Axial chest CT slice 82 of 253 (counted from the lowest slice); tube voltage 120 kVp, convolution kernel STANDARD; slices 1.25 mm thick, image width 380 mm.
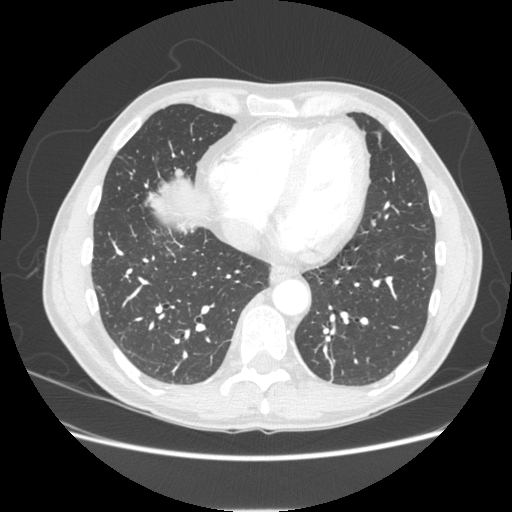
Pulmonary nodule outlined by three of the four readers; box left=174, top=168, right=183, bottom=178 (the union of the readers' outlines on this slice); longest diameter on this slice 7.1 mm on average over the three outlines (6.6–8.0 mm). The readers' prevailing ratings and who disagreed, for the whole nodule: texture 5/5 (solid), all three readers agreeing; margin 5/5 (circumscribed) from all three readers; sphericity 5/5 (round) by two of three readers; the rest gave 4/5 (one); calcification absent from all three readers; internal structure soft tissue from all three readers; subtlety 3/5 by two of three readers; the rest gave 2/5 (one); malignancy likelihood split among the readers: 2/5 (one), 3/5 (one), 4/5 (one). Scale key (1–5): texture non-solid→solid, margin indistinct→circumscribed, sphericity linear→round, subtlety extremely subtle→obvious, malignancy likelihood highly unlikely→highly suspicious of cancer. Box edges are in pixels from the top-left corner of the image.